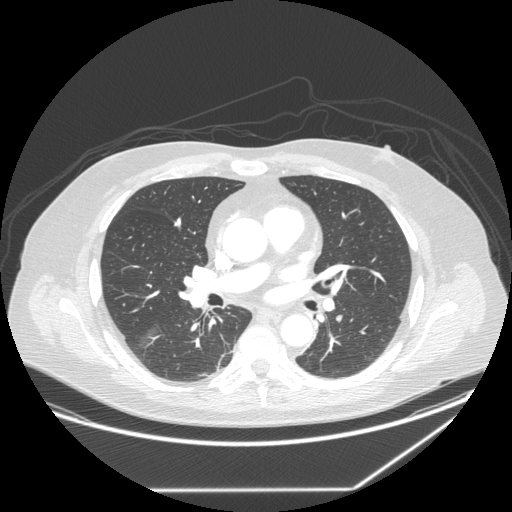
Axial chest CT slice 145 of 258 (counted from the lowest slice); tube voltage 120 kVp, convolution kernel STANDARD; slices 1.25 mm thick, image width 440 mm.
Pulmonary nodule, outlined by three of the four readers. Box on this slice left=335, top=314, right=343, bottom=322, the union of the readers' outlines on this slice; longest diameter on this slice 6.9–8.1 mm across the three outlines. Ratings across the readers, for the whole nodule: texture 5/5 (solid), all three readers agreeing; margin from 4/5 to 5/5 (circumscribed) across the three readers; sphericity from 3/5 (ovoid) to 4/5 across the three readers; calcification absent from all three readers; internal structure soft tissue from all three readers; subtlety from 3/5 to 4/5 across the three readers; malignancy likelihood from 2/5 to 3/5 across the three readers. Scale key (1–5): texture non-solid→solid, margin indistinct→circumscribed, sphericity linear→round, subtlety extremely subtle→obvious, malignancy likelihood highly unlikely→highly suspicious of cancer. Box edges are in pixels from the top-left corner of the image.